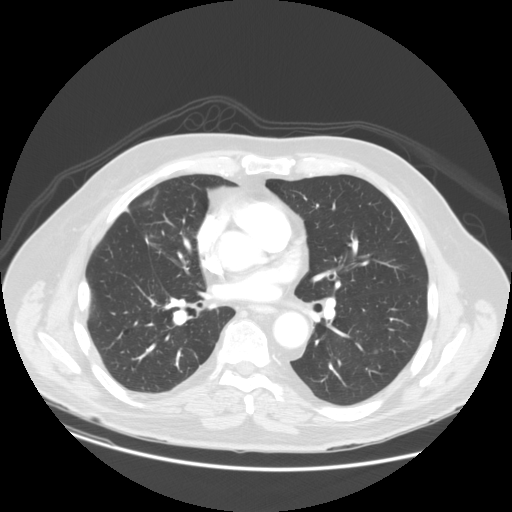
Chest CT, axial plane, 120 kVp, kernel STANDARD. Slice 63/140 from the bottom of the scan; thickness 2.50 mm; image width 420 mm.
Pulmonary nodule, outlined by one of the four readers. Box on this slice left=374, top=347, right=380, bottom=356, that reader's outline on this slice; longest diameter on this slice 8.1 mm. Ratings by that reader, for the whole nodule: texture 1/5 (non-solid); margin 2/5; sphericity 5/5 (round); calcification absent; internal structure soft tissue; subtlety 1/5; malignancy likelihood 2/5. Scale key (1–5): texture non-solid→solid, margin indistinct→circumscribed, sphericity linear→round, subtlety extremely subtle→obvious, malignancy likelihood highly unlikely→highly suspicious of cancer. Box edges are in pixels from the top-left corner of the image.